One axial slice (68 of 147, counting up from the lowest) of a chest CT acquired at 120 kVp with the STANDARD kernel; the image is 360 mm wide and the slice is 2.50 mm thick.
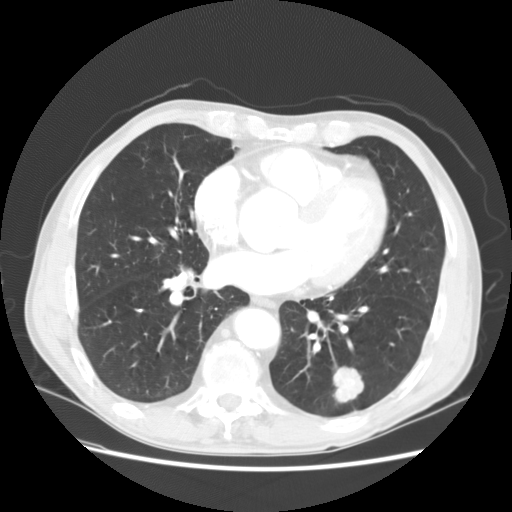
Two pulmonary nodules are outlined on this slice; from the image's left to its right: (1) Pulmonary nodule, outlined by all four readers, three of them on this slice. Box on this slice left=135, top=308, right=143, bottom=313, the union of the readers' outlines on this slice; the three outlines give a longest diameter on this slice between 4.1 and 5.8 mm. The readers' ratings, as ranges where they differ, for the whole nodule: texture 5/5 (solid) from all four readers; margin 5/5 (circumscribed) from all four readers; sphericity from 4/5 to 5/5 (round) across the four readers; calcification: solid calcification (three), absent (one); internal structure soft tissue, all four readers agreeing; subtlety rated between 3 and 5 out of 5 by the four readers; malignancy likelihood from 1/5 to 3/5 across the four readers. (2) Pulmonary nodule, outlined by all four readers. Box on this slice left=333, top=365, right=364, bottom=404, the union of the readers' outlines on this slice; the four outlines give a longest diameter on this slice between 26.5 and 27.5 mm. The readers' ratings, as ranges where they differ, for the whole nodule: texture from 3/5 (part-solid) to 5/5 (solid) across the four readers; margin from 2/5 to 5/5 (circumscribed) across the four readers; sphericity from 3/5 (ovoid) to 5/5 (round) across the four readers; calcification absent from all four readers; internal structure soft tissue from all four readers; subtlety 5/5 from all four readers; malignancy likelihood 3–5/5 (the readers disagree). Scale key (1–5): texture non-solid→solid, margin indistinct→circumscribed, sphericity linear→round, subtlety extremely subtle→obvious, malignancy likelihood highly unlikely→highly suspicious of cancer. Box edges are in pixels from the top-left corner of the image.